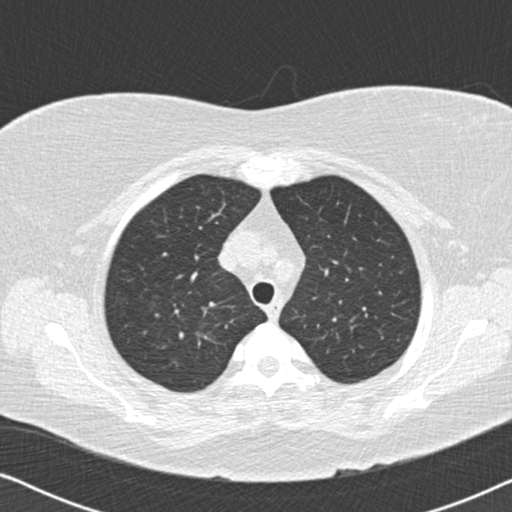
This is axial slice 151 of 177 (slice 1 is the lowest) of a chest CT; the image is 329 mm wide and the slice is 2.00 mm thick. Pulmonary nodule outlined by two of the four readers; box left=200, top=323, right=216, bottom=339 (the union of the readers' outlines on this slice); longest diameter on this slice 12.5 mm on average over the two outlines (12.5 mm). Ratings, by the readers' most common answer with dissent counted, for the whole nodule: texture 1/5 (non-solid) from both readers; margin 1/5 (indistinct) from both readers; sphericity split among the readers: 2/5 (one), 3/5 (ovoid) (one); calcification absent from both readers; internal structure soft tissue, both readers agreeing; subtlety split among the readers: 1/5 (one), 2/5 (one); malignancy likelihood 3/5 from both readers. Scale key (1–5): texture non-solid→solid, margin indistinct→circumscribed, sphericity linear→round, subtlety extremely subtle→obvious, malignancy likelihood highly unlikely→highly suspicious of cancer. Box edges are in pixels from the top-left corner of the image.
Acquired at 120 kVp and reconstructed with the B30f kernel.